Axial chest CT slice 42 of 143 (counted from the lowest slice); tube voltage 120 kVp, convolution kernel STANDARD; slices 2.50 mm thick, image width 360 mm.
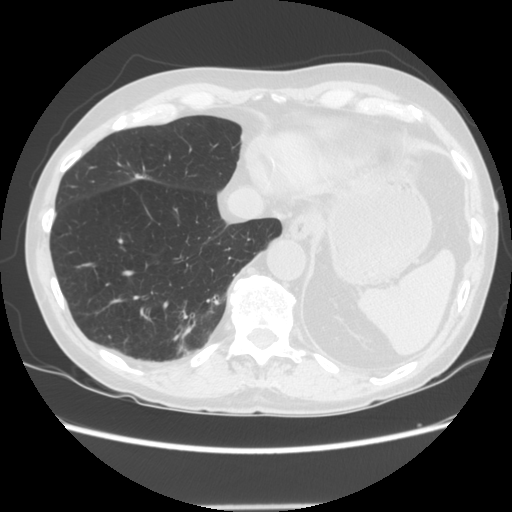
Pulmonary nodule outlined by all four readers; box left=132, top=172, right=157, bottom=182 (the union of the readers' outlines on this slice); median longest diameter on this slice 8.4 mm (readers' outlines 7.6–17.6 mm). Median ratings and the readers' spread, for the whole nodule: texture 5/5 (solid) at the median of four readers, spread 4/5 to 5/5 (solid); margin 4/5 at the median of four readers, spread 4/5 to 5/5 (circumscribed); sphericity 3.5/5 at the median of four readers, spread 2/5 to 5/5 (round); calcification absent, all four readers agreeing; internal structure soft tissue from all four readers; subtlety 5/5 from all four readers; malignancy likelihood 5/5 at the median of four readers, spread 4–5. Scale key (1–5): texture non-solid→solid, margin indistinct→circumscribed, sphericity linear→round, subtlety extremely subtle→obvious, malignancy likelihood highly unlikely→highly suspicious of cancer. Box edges are in pixels from the top-left corner of the image.